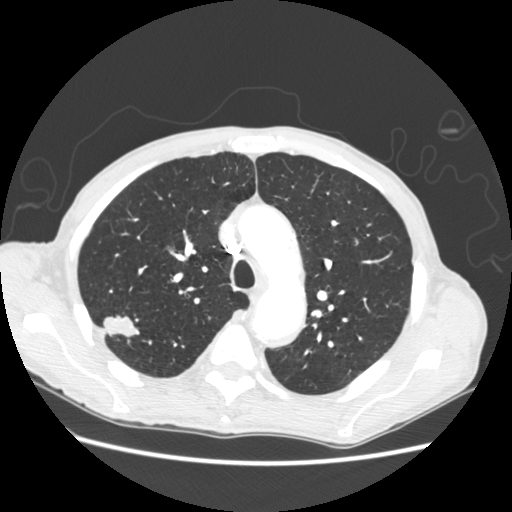
Axial slice 175 of 248 of a chest CT (slice 1 is the lowest), reconstructed with the STANDARD kernel at 120 kVp; 1.25 mm slice thickness and 360 mm image width.
Pulmonary nodule, outlined by all four readers. Box on this slice left=103, top=314, right=141, bottom=338, the union of the readers' outlines on this slice; median longest diameter on this slice 27.3 mm (readers' outlines 23.6–28.5 mm). Ratings, median across the readers with their spread, for the whole nodule: texture 5/5 (solid) from all four readers; median margin 4.5/5 (readers ranged 2/5 to 5/5 (circumscribed)); sphericity 3/5 (ovoid) at the median of four readers, spread 3/5 (ovoid) to 4/5; calcification absent, all four readers agreeing; internal structure soft tissue, all four readers agreeing; subtlety 5/5, all four readers agreeing; malignancy likelihood 5/5 at the median of four readers, spread 3–5. Scale key (1–5): texture non-solid→solid, margin indistinct→circumscribed, sphericity linear→round, subtlety extremely subtle→obvious, malignancy likelihood highly unlikely→highly suspicious of cancer. Box edges are in pixels from the top-left corner of the image.